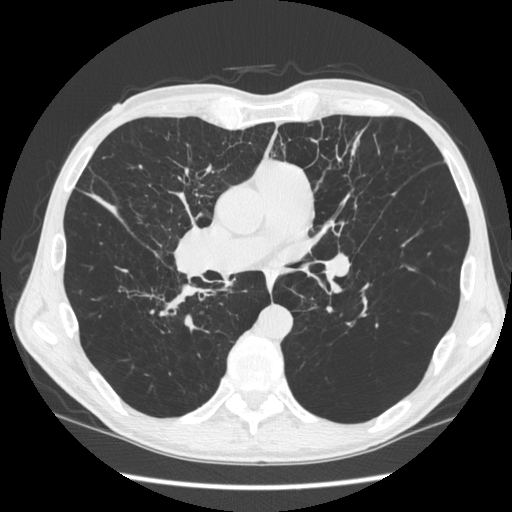
Chest CT, axial plane, 120 kVp, kernel STANDARD. Slice 312/583 from the bottom of the scan; thickness 1.25 mm; image width 360 mm.
Pulmonary nodule, outlined by two of the four readers, one of them on this slice. Box on this slice left=360, top=295, right=367, bottom=316, the one reader's outline on this slice; longest diameter on this slice 15.0 mm. Ratings, by the readers' most common answer with dissent counted, for the whole nodule: texture 5/5 (solid), both readers agreeing; margin split among the readers: 1/5 (indistinct) (one), 4/5 (one); sphericity split among the readers: 1/5 (linear) (one), 2/5 (one); calcification absent from both readers; internal structure soft tissue from both readers; subtlety 5/5 from both readers; malignancy likelihood split among the readers: 2/5 (one), 3/5 (one). Scale key (1–5): texture non-solid→solid, margin indistinct→circumscribed, sphericity linear→round, subtlety extremely subtle→obvious, malignancy likelihood highly unlikely→highly suspicious of cancer. Box edges are in pixels from the top-left corner of the image.